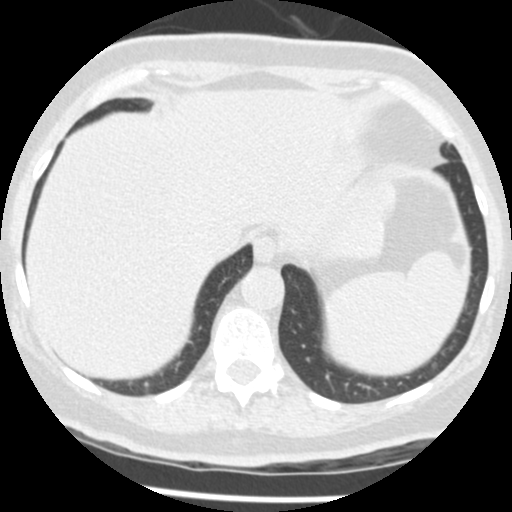
This is axial slice 99 of 433 (slice 1 is the lowest) of a chest CT; the image is 280 mm wide and the slice is 1.25 mm thick. Pulmonary nodule, outlined by two of the four readers. Box on this slice left=469, top=246, right=473, bottom=251, the union of the readers' outlines on this slice; longest diameter on this slice 2.8 mm on average over the two outlines (2.7–2.9 mm). The readers' prevailing ratings and who disagreed, for the whole nodule: texture 5/5 (solid) from both readers; margin 5/5 (circumscribed), both readers agreeing; sphericity 5/5 (round) from both readers; calcification solid calcification, both readers agreeing; internal structure soft tissue from both readers; subtlety 5/5, both readers agreeing; malignancy likelihood 1/5 from both readers. Scale key (1–5): texture non-solid→solid, margin indistinct→circumscribed, sphericity linear→round, subtlety extremely subtle→obvious, malignancy likelihood highly unlikely→highly suspicious of cancer. Box edges are in pixels from the top-left corner of the image.
Tube voltage 120 kVp; convolution kernel STANDARD.